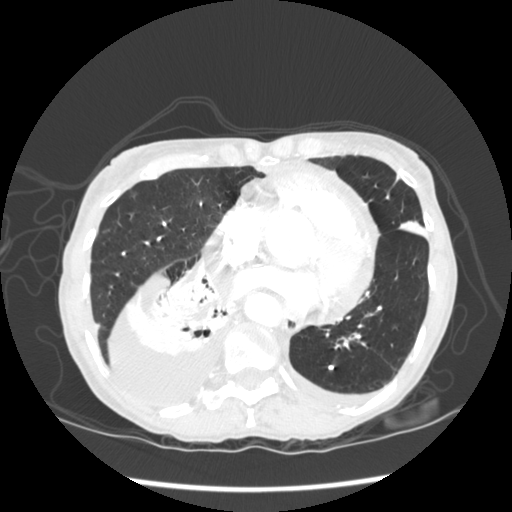
Axial chest CT slice 85 of 233 (counted from the lowest slice); 1.25 mm thick, image width 340 mm. Pulmonary nodule at left=328, top=364, right=334, bottom=370 (box = the union of the readers' outlines on this slice), outlined by two of the four readers; median longest diameter on this slice 4.5 mm (readers' outlines 3.9–5.2 mm). Ratings, median across the readers with their spread, for the whole nodule: texture 5/5 (solid), both readers agreeing; margin 5/5 (circumscribed) from both readers; sphericity 4.5/5 at the median of two readers, spread 4/5 to 5/5 (round); calcification split among the readers: absent (one), solid calcification (one); internal structure soft tissue, both readers agreeing; subtlety 3/5 from both readers; median malignancy likelihood 1.5/5 (readers ranged 1–2). Scale key (1–5): texture non-solid→solid, margin indistinct→circumscribed, sphericity linear→round, subtlety extremely subtle→obvious, malignancy likelihood highly unlikely→highly suspicious of cancer. Box edges are in pixels from the top-left corner of the image.
Tube voltage 120 kVp; convolution kernel STANDARD.